Axial slice 447 of 490 of a chest CT (slice 1 is the lowest), reconstructed with the STANDARD kernel at 120 kVp; 1.25 mm slice thickness and 330 mm image width.
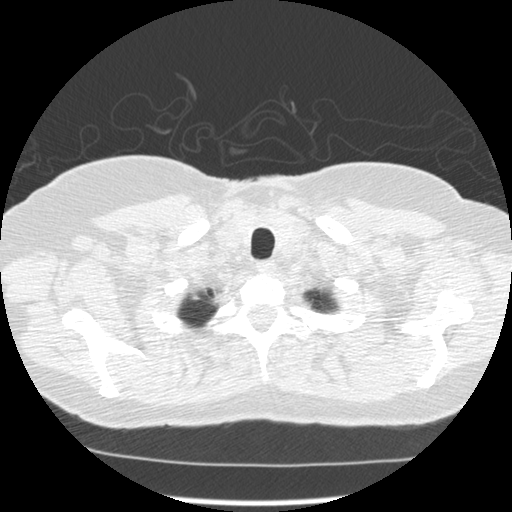
Pulmonary nodule at left=192, top=294, right=199, bottom=300 (box = that reader's outline on this slice), outlined by one of the four readers; longest diameter on this slice 5.0 mm. Ratings by that reader, for the whole nodule: texture 5/5 (solid); margin 4/5; sphericity 3/5 (ovoid); calcification absent; internal structure soft tissue; subtlety 5/5; malignancy likelihood 2/5. Scale key (1–5): texture non-solid→solid, margin indistinct→circumscribed, sphericity linear→round, subtlety extremely subtle→obvious, malignancy likelihood highly unlikely→highly suspicious of cancer. Box edges are in pixels from the top-left corner of the image.